Chest CT, axial plane, 135 kVp, kernel FC01. Slice 55/127 from the bottom of the scan; thickness 3.00 mm; image width 384 mm.
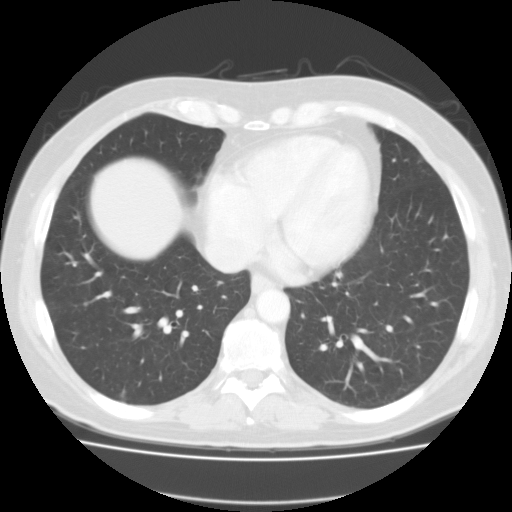
Pulmonary nodule outlined by two of the four readers, one of them on this slice; box left=121, top=391, right=125, bottom=397 (the one reader's outline on this slice); longest diameter on this slice 5.0 mm. The readers' prevailing ratings and who disagreed, for the whole nodule: texture split among the readers: 3/5 (part-solid) (one), 4/5 (one); margin split among the readers: 2/5 (one), 3/5 (one); sphericity split among the readers: 3/5 (ovoid) (one), 4/5 (one); calcification absent, both readers agreeing; internal structure soft tissue from both readers; subtlety split among the readers: 3/5 (one), 4/5 (one); malignancy likelihood split among the readers: 2/5 (one), 3/5 (one). Scale key (1–5): texture non-solid→solid, margin indistinct→circumscribed, sphericity linear→round, subtlety extremely subtle→obvious, malignancy likelihood highly unlikely→highly suspicious of cancer. Box edges are in pixels from the top-left corner of the image.